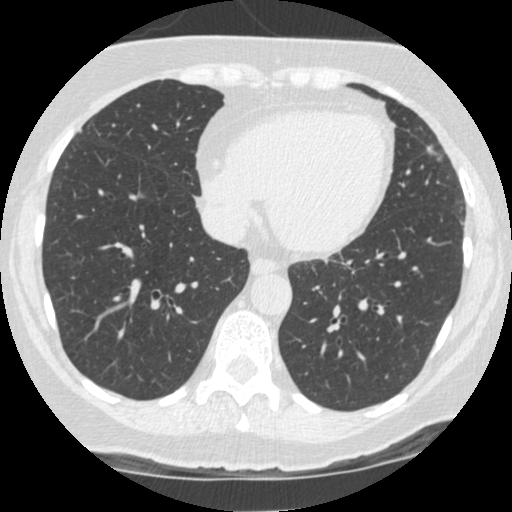
One axial slice (153 of 481, counting up from the lowest) of a chest CT acquired at 120 kVp with the STANDARD kernel; the image is 300 mm wide and the slice is 1.25 mm thick.
Pulmonary nodule, outlined by all four readers. Box on this slice left=426, top=144, right=440, bottom=155, the union of the readers' outlines on this slice; longest diameter on this slice 7.4 mm on average over the four outlines (5.9–9.4 mm). The readers' prevailing ratings and who disagreed, for the whole nodule: texture 5/5 (solid) from all four readers; most readers (three of four) put margin at 5/5 (circumscribed), others 4/5 (one); most readers (three of four) put sphericity at 4/5, others 5/5 (round) (one); calcification absent, all four readers agreeing; internal structure soft tissue, all four readers agreeing; subtlety 5/5 by three of four readers; the rest gave 4/5 (one); malignancy likelihood split among the readers: 2/5 (one), 3/5 (one), 4/5 (one), 5/5 (one). Scale key (1–5): texture non-solid→solid, margin indistinct→circumscribed, sphericity linear→round, subtlety extremely subtle→obvious, malignancy likelihood highly unlikely→highly suspicious of cancer. Box edges are in pixels from the top-left corner of the image.